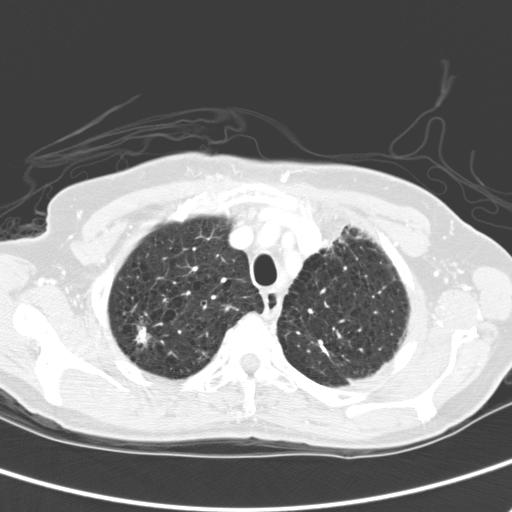
This is axial slice 212 of 280 (slice 1 is the lowest) of a chest CT; the image is 314 mm wide and the slice is 2.00 mm thick. Pulmonary nodule outlined by all four readers; box left=133, top=325, right=153, bottom=348 (the union of the readers' outlines on this slice); median longest diameter on this slice 15.1 mm (readers' outlines 11.1–15.6 mm). Median ratings and the readers' spread, for the whole nodule: median texture 4.5/5 (readers ranged 3/5 (part-solid) to 5/5 (solid)); median margin 2.5/5 (readers ranged 1/5 (indistinct) to 5/5 (circumscribed)); median sphericity 2.5/5 (readers ranged 2/5 to 4/5); calcification absent from all four readers; internal structure soft tissue from all four readers; median subtlety 4.5/5 (readers ranged 2–5); malignancy likelihood 4/5 at the median of four readers, spread 3–5. Scale key (1–5): texture non-solid→solid, margin indistinct→circumscribed, sphericity linear→round, subtlety extremely subtle→obvious, malignancy likelihood highly unlikely→highly suspicious of cancer. Box edges are in pixels from the top-left corner of the image.
Scan settings: 120 kVp, D reconstruction kernel.